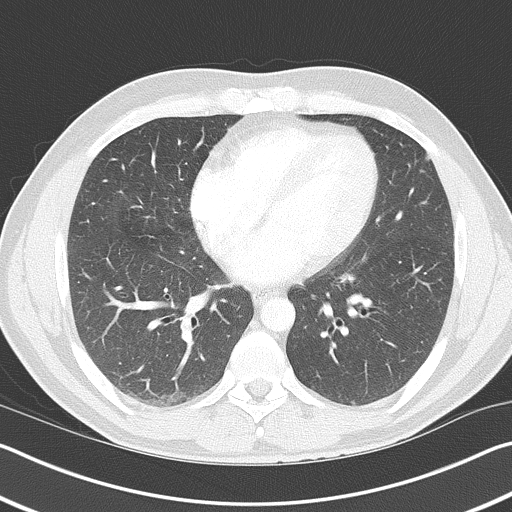
Axial chest CT slice 199 of 368 (counted from the lowest slice); 2.00 mm thick, image width 338 mm. Pulmonary nodule, outlined by one of the four readers. Box on this slice left=424, top=154, right=430, bottom=161, that reader's outline on this slice; longest diameter on this slice 5.0 mm. That reader's ratings, for the whole nodule: texture 1/5 (non-solid); margin 2/5; sphericity 5/5 (round); calcification absent; internal structure soft tissue; subtlety 1/5; malignancy likelihood 2/5. Scale key (1–5): texture non-solid→solid, margin indistinct→circumscribed, sphericity linear→round, subtlety extremely subtle→obvious, malignancy likelihood highly unlikely→highly suspicious of cancer. Box edges are in pixels from the top-left corner of the image.
Tube voltage 120 kVp; convolution kernel B70f.